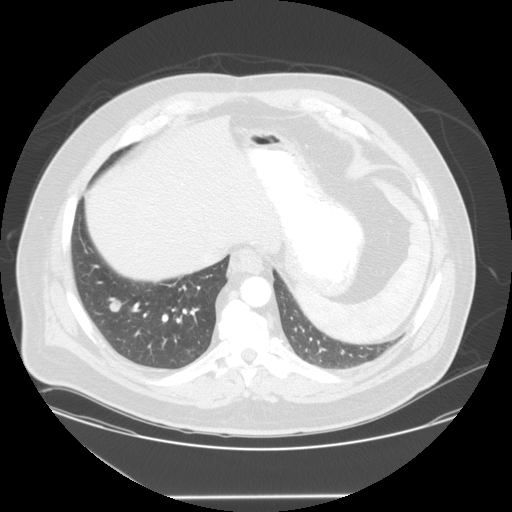
One axial slice (51 of 127, counting up from the lowest) of a chest CT acquired at 120 kVp with the STANDARD kernel; the image is 440 mm wide and the slice is 2.50 mm thick.
Pulmonary nodule outlined by all four readers; box left=109, top=300, right=122, bottom=312 (the union of the readers' outlines on this slice); median longest diameter on this slice 11.3 mm (readers' outlines 10.5–11.9 mm). Ratings, median across the readers with their spread, for the whole nodule: texture 5/5 (solid), all four readers agreeing; margin 4/5 at the median of four readers, spread 4/5 to 5/5 (circumscribed); sphericity 4/5 at the median of four readers, spread 3/5 (ovoid) to 5/5 (round); calcification absent from all four readers; internal structure soft tissue from all four readers; subtlety 4.5/5 at the median of four readers, spread 4–5; median malignancy likelihood 3/5 (readers ranged 3–4). Scale key (1–5): texture non-solid→solid, margin indistinct→circumscribed, sphericity linear→round, subtlety extremely subtle→obvious, malignancy likelihood highly unlikely→highly suspicious of cancer. Box edges are in pixels from the top-left corner of the image.